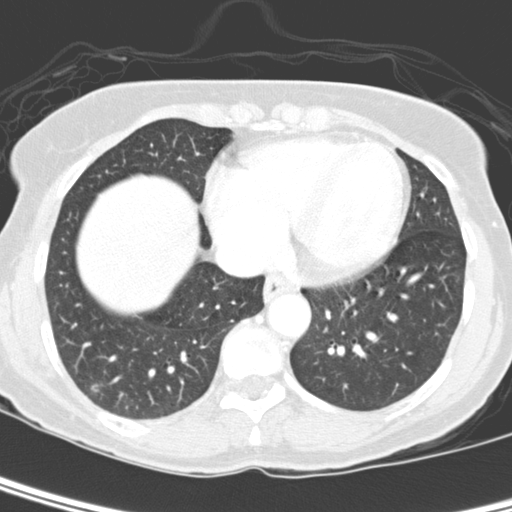
One axial slice (175 of 350, counting up from the lowest) of a chest CT acquired at 120 kVp with the D kernel; the image is 278 mm wide and the slice is 2.00 mm thick.
Pulmonary nodule outlined by two of the four readers; box left=91, top=384, right=99, bottom=393 (the union of the readers' outlines on this slice); median longest diameter on this slice 5.6 mm (readers' outlines 5.3–5.8 mm). Median ratings and the readers' spread, for the whole nodule: median texture 2/5 (readers ranged 1/5 (non-solid) to 3/5 (part-solid)); margin 1.5/5 at the median of two readers, spread 1/5 (indistinct) to 2/5; sphericity 3/5 (ovoid), both readers agreeing; calcification absent from both readers; internal structure soft tissue, both readers agreeing; subtlety 2/5, both readers agreeing; malignancy likelihood 3/5, both readers agreeing. Scale key (1–5): texture non-solid→solid, margin indistinct→circumscribed, sphericity linear→round, subtlety extremely subtle→obvious, malignancy likelihood highly unlikely→highly suspicious of cancer. Box edges are in pixels from the top-left corner of the image.